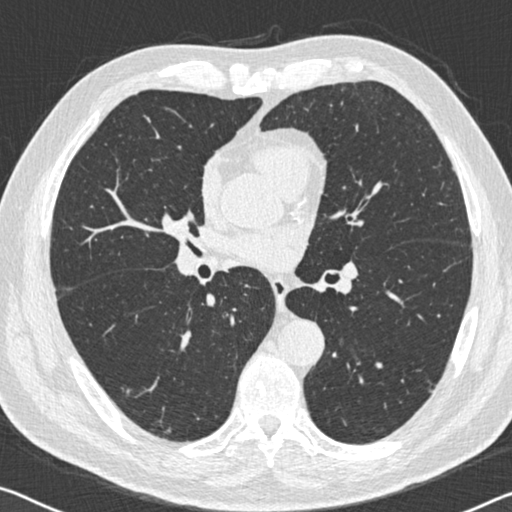
Chest CT, axial plane, 120 kVp, kernel B30f. Slice 308/536 from the bottom of the scan; thickness 0.75 mm; image width 336 mm.
Pulmonary nodule at left=165, top=427, right=172, bottom=434 (box = the union of the readers' outlines on this slice), outlined by three of the four readers; longest diameter on this slice 1.9–5.6 mm across the three outlines. The readers' ratings, as ranges where they differ, for the whole nodule: texture from 4/5 to 5/5 (solid) across the three readers; margin 4/5 from all three readers; sphericity from 3/5 (ovoid) to 4/5 across the three readers; calcification: absent (two), non-central calcification (one); internal structure soft tissue, all three readers agreeing; subtlety from 3/5 to 5/5 across the three readers; malignancy likelihood from 2/5 to 3/5 across the three readers. Scale key (1–5): texture non-solid→solid, margin indistinct→circumscribed, sphericity linear→round, subtlety extremely subtle→obvious, malignancy likelihood highly unlikely→highly suspicious of cancer. Box edges are in pixels from the top-left corner of the image.